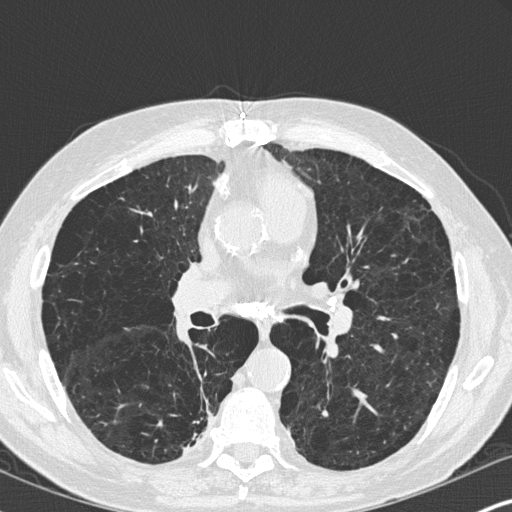
This is axial slice 178 of 347 (slice 1 is the lowest) of a chest CT; the image is 320 mm wide and the slice is 1.00 mm thick. Pulmonary nodule outlined by all four readers, two of them on this slice; box left=110, top=421, right=118, bottom=425 (the union of the readers' outlines on this slice); median longest diameter on this slice 3.4 mm (readers' outlines 1.4–5.3 mm). Ratings, median across the readers with their spread, for the whole nodule: texture 5/5 (solid), all four readers agreeing; margin 5/5 (circumscribed) from all four readers; median sphericity 3.5/5 (readers ranged 3/5 (ovoid) to 4/5); calcification absent from all four readers; internal structure soft tissue from all four readers; subtlety 4.5/5 at the median of four readers, spread 4–5; malignancy likelihood 3/5, all four readers agreeing. Scale key (1–5): texture non-solid→solid, margin indistinct→circumscribed, sphericity linear→round, subtlety extremely subtle→obvious, malignancy likelihood highly unlikely→highly suspicious of cancer. Box edges are in pixels from the top-left corner of the image.
Acquired at 120 kVp and reconstructed with the B45f kernel.